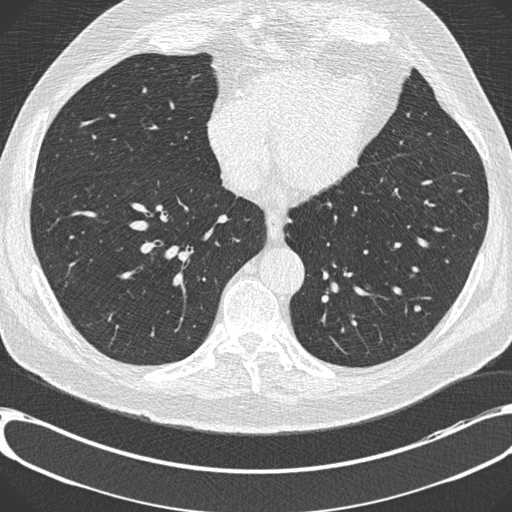
Axial slice 293 of 730 of a chest CT (slice 1 is the lowest), reconstructed with the B30f kernel at 120 kVp; 0.60 mm slice thickness and 374 mm image width.
Pulmonary nodule outlined by one of the four readers; box left=414, top=305, right=421, bottom=312 (that reader's outline on this slice); longest diameter on this slice 5.9 mm. That reader's ratings, for the whole nodule: texture 5/5 (solid); margin 5/5 (circumscribed); sphericity 5/5 (round); calcification absent; internal structure soft tissue; subtlety 3/5; malignancy likelihood 2/5. Scale key (1–5): texture non-solid→solid, margin indistinct→circumscribed, sphericity linear→round, subtlety extremely subtle→obvious, malignancy likelihood highly unlikely→highly suspicious of cancer. Box edges are in pixels from the top-left corner of the image.